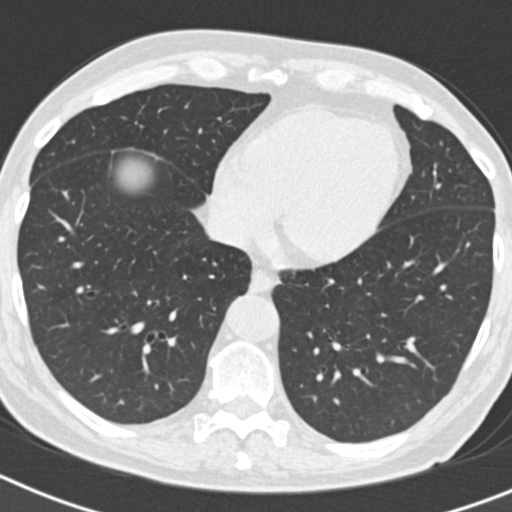
Axial slice 71 of 186 of a chest CT (slice 1 is the lowest), reconstructed with the B30f kernel at 120 kVp; 2.00 mm slice thickness and 300 mm image width.
No nodule 3 mm or larger was outlined here by any reader.